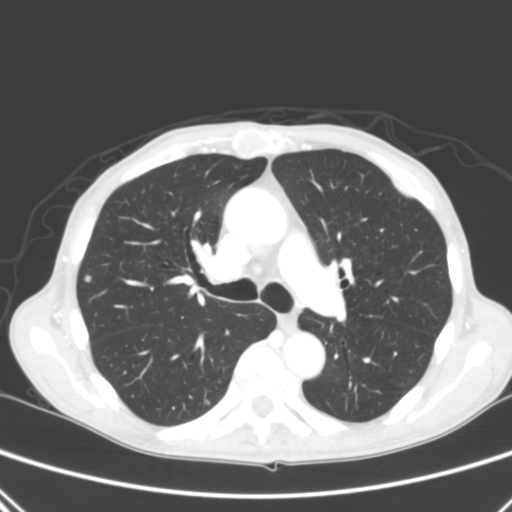
One axial slice (180 of 290, counting up from the lowest) of a chest CT acquired at 120 kVp with the B kernel; the image is 327 mm wide and the slice is 2.00 mm thick.
Two pulmonary nodules are outlined on this slice; from the image's left to its right: (1) Pulmonary nodule at left=83, top=274, right=92, bottom=283 (box = the union of the readers' outlines on this slice), outlined by three of the four readers; longest diameter on this slice 5.7 mm on average over the three outlines (5.3–6.3 mm). The readers' prevailing ratings and who disagreed, for the whole nodule: texture 5/5 (solid) by two of three readers; the rest gave 4/5 (one); most readers (two of three) put margin at 5/5 (circumscribed), others 2/5 (one); sphericity split among the readers: 3/5 (ovoid) (one), 4/5 (one), 5/5 (round) (one); calcification absent from all three readers; internal structure soft tissue, all three readers agreeing; subtlety split among the readers: 3/5 (one), 4/5 (one), 5/5 (one); malignancy likelihood split among the readers: 1/5 (one), 2/5 (one), 3/5 (one). (2) Pulmonary nodule at left=206, top=400, right=210, bottom=404 (box = that reader's outline on this slice), outlined by one of the four readers; longest diameter on this slice 3.2 mm. That reader's ratings, for the whole nodule: texture 5/5 (solid); margin 5/5 (circumscribed); sphericity 5/5 (round); calcification absent; internal structure soft tissue; subtlety 5/5; malignancy likelihood 3/5. Scale key (1–5): texture non-solid→solid, margin indistinct→circumscribed, sphericity linear→round, subtlety extremely subtle→obvious, malignancy likelihood highly unlikely→highly suspicious of cancer. Box edges are in pixels from the top-left corner of the image.